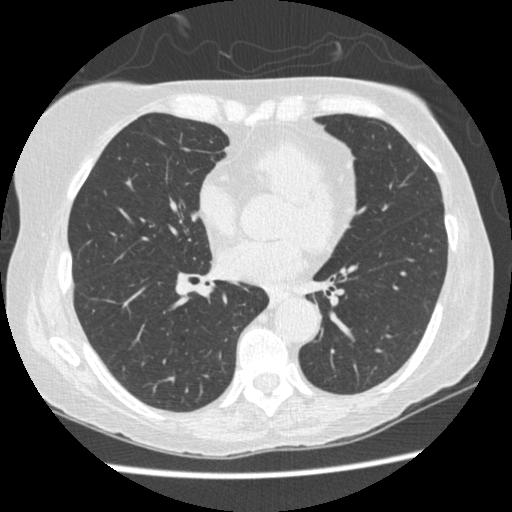
Chest CT, axial plane, 120 kVp, kernel STANDARD. Slice 206/477 from the bottom of the scan; thickness 1.25 mm; image width 320 mm.
No nodule 3 mm or larger was outlined here by any reader.